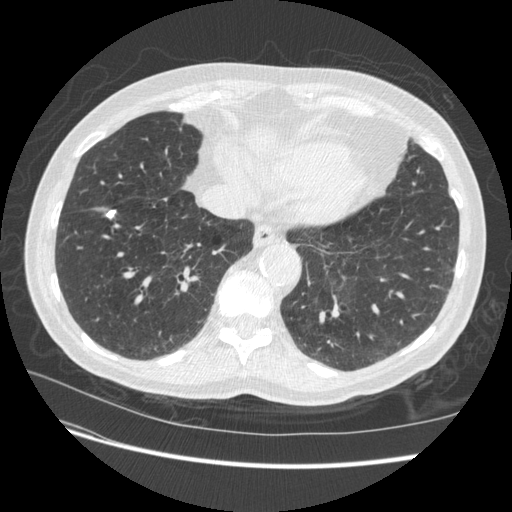
Axial chest CT slice 132 of 509 (counted from the lowest slice); tube voltage 120 kVp, convolution kernel STANDARD; slices 1.25 mm thick, image width 360 mm.
Pulmonary nodule at left=106, top=209, right=116, bottom=220 (box = the union of the readers' outlines on this slice), outlined by three of the four readers; median longest diameter on this slice 7.9 mm (readers' outlines 7.2–9.2 mm). Ratings, median across the readers with their spread, for the whole nodule: texture 5/5 (solid), all three readers agreeing; margin 5/5 (circumscribed) at the median of three readers, spread 4/5 to 5/5 (circumscribed); median sphericity 3/5 (ovoid) (readers ranged 3/5 (ovoid) to 4/5); calcification solid calcification from all three readers; internal structure soft tissue from all three readers; subtlety 5/5 at the median of three readers, spread 4–5; malignancy likelihood 1/5 from all three readers. Scale key (1–5): texture non-solid→solid, margin indistinct→circumscribed, sphericity linear→round, subtlety extremely subtle→obvious, malignancy likelihood highly unlikely→highly suspicious of cancer. Box edges are in pixels from the top-left corner of the image.